Chest CT, axial plane, 140 kVp, kernel BONE. Slice 89/121 from the bottom of the scan; thickness 2.50 mm; image width 390 mm.
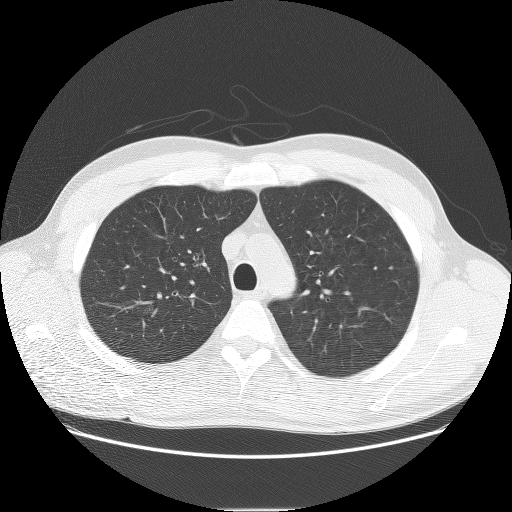
Pulmonary nodule, outlined by one of the four readers. Box on this slice left=387, top=266, right=393, bottom=270, that reader's outline on this slice; longest diameter on this slice 5.1 mm. Ratings by that reader, for the whole nodule: texture 5/5 (solid); margin 5/5 (circumscribed); sphericity 5/5 (round); calcification absent; internal structure soft tissue; subtlety 2/5; malignancy likelihood 2/5. Scale key (1–5): texture non-solid→solid, margin indistinct→circumscribed, sphericity linear→round, subtlety extremely subtle→obvious, malignancy likelihood highly unlikely→highly suspicious of cancer. Box edges are in pixels from the top-left corner of the image.